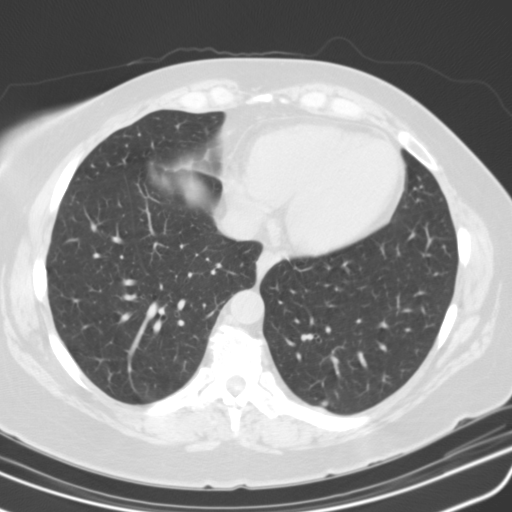
One axial slice (51 of 115, counting up from the lowest) of a chest CT acquired at 130 kVp with the B31s kernel; the image is 334 mm wide and the slice is 3.00 mm thick.
Pulmonary nodule, outlined by all four readers, three of them on this slice. Box on this slice left=321, top=400, right=328, bottom=407, the union of the readers' outlines on this slice; longest diameter on this slice 4.7 mm on average over the three outlines (3.3–5.6 mm). Ratings, by the readers' most common answer with dissent counted, for the whole nodule: texture 5/5 (solid) from all four readers; margin 5/5 (circumscribed) from all four readers; most readers (three of four) put sphericity at 5/5 (round), others 4/5 (one); calcification solid calcification from all four readers; internal structure soft tissue from all four readers; subtlety 4/5 by two of four readers; the rest gave 3/5 (one), 5/5 (one); malignancy likelihood 1/5 from all four readers. Scale key (1–5): texture non-solid→solid, margin indistinct→circumscribed, sphericity linear→round, subtlety extremely subtle→obvious, malignancy likelihood highly unlikely→highly suspicious of cancer. Box edges are in pixels from the top-left corner of the image.